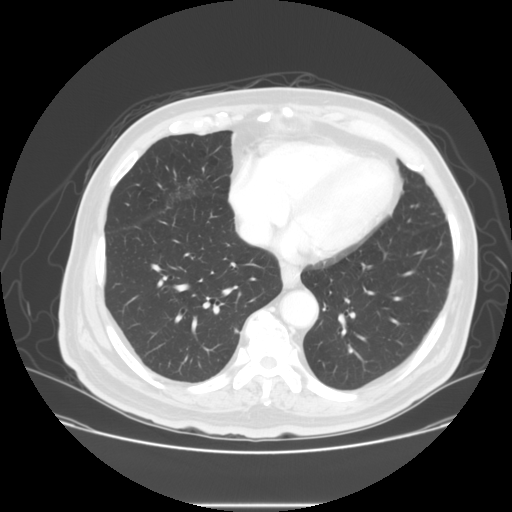
Slice 57/133 of a chest CT, counting up from the lowest; image width 400 mm, slice thickness 2.50 mm. Pulmonary nodule, outlined by two of the four readers. Box on this slice left=234, top=328, right=238, bottom=333, the union of the readers' outlines on this slice; median longest diameter on this slice 4.2 mm (readers' outlines 3.9–4.6 mm). Ratings, median across the readers with their spread, for the whole nodule: texture 5/5 (solid), both readers agreeing; margin 3.5/5 at the median of two readers, spread 2/5 to 5/5 (circumscribed); median sphericity 3.5/5 (readers ranged 2/5 to 5/5 (round)); calcification absent from both readers; internal structure soft tissue from both readers; subtlety 3/5 from both readers; malignancy likelihood 2/5 from both readers. Scale key (1–5): texture non-solid→solid, margin indistinct→circumscribed, sphericity linear→round, subtlety extremely subtle→obvious, malignancy likelihood highly unlikely→highly suspicious of cancer. Box edges are in pixels from the top-left corner of the image.
Acquired at 140 kVp and reconstructed with the STANDARD kernel.